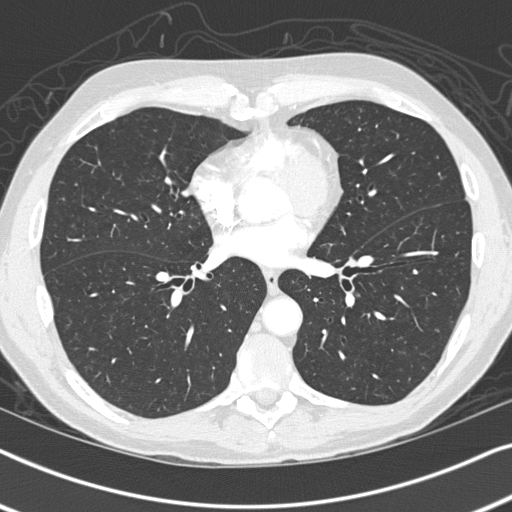
Axial slice 156 of 326 of a chest CT (slice 1 is the lowest), reconstructed with the B45f kernel at 120 kVp; 1.00 mm slice thickness and 330 mm image width.
This slice carries no reader outline of a nodule 3 mm or larger.